Axial slice 229 of 413 of a chest CT (slice 1 is the lowest), reconstructed with the STANDARD kernel at 120 kVp; 1.25 mm slice thickness and 360 mm image width.
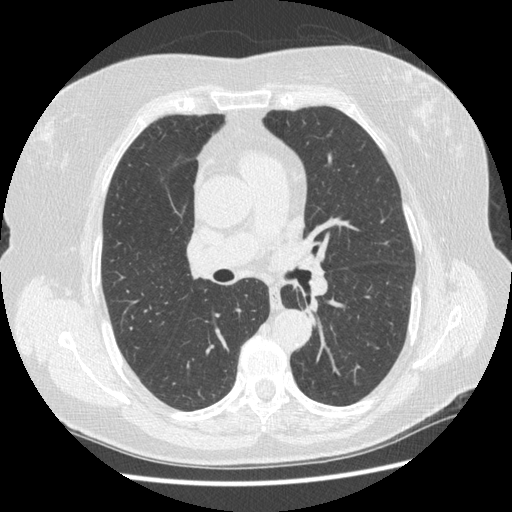
None of the four readers outlined a nodule of 3 mm or more on this slice.